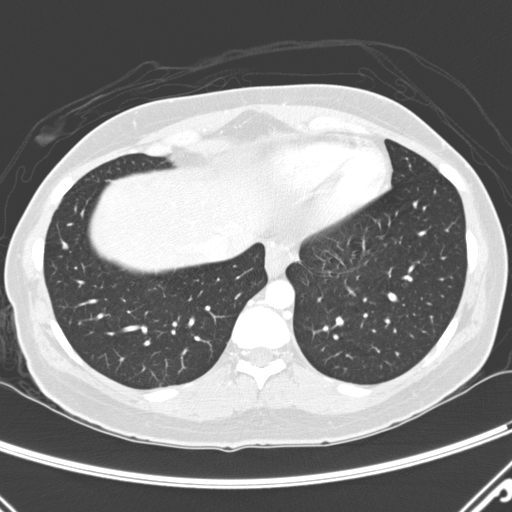
One axial slice (79 of 290, counting up from the lowest) of a chest CT acquired at 120 kVp with the D kernel; the image is 332 mm wide and the slice is 2.00 mm thick.
Pulmonary nodule at left=62, top=244, right=69, bottom=249 (box = the union of the readers' outlines on this slice), outlined by two of the four readers; median longest diameter on this slice 4.9 mm (readers' outlines 4.6–5.2 mm). Median ratings and the readers' spread, for the whole nodule: texture 5/5 (solid) from both readers; margin 5/5 (circumscribed) from both readers; sphericity 4.5/5 at the median of two readers, spread 4/5 to 5/5 (round); calcification absent, both readers agreeing; internal structure soft tissue from both readers; median subtlety 4.5/5 (readers ranged 4–5); malignancy likelihood 3/5, both readers agreeing. Scale key (1–5): texture non-solid→solid, margin indistinct→circumscribed, sphericity linear→round, subtlety extremely subtle→obvious, malignancy likelihood highly unlikely→highly suspicious of cancer. Box edges are in pixels from the top-left corner of the image.